Chest CT, axial plane, 120 kVp, kernel LUNG. Slice 122/145 from the bottom of the scan; thickness 2.50 mm; image width 400 mm.
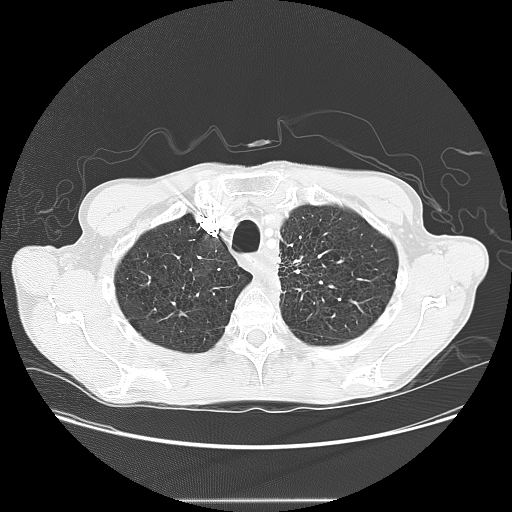
Pulmonary nodule, outlined by one of the four readers. Box on this slice left=291, top=256, right=304, bottom=266, that reader's outline on this slice; longest diameter on this slice 11.9 mm. That reader's ratings, for the whole nodule: texture 5/5 (solid); margin 2/5; sphericity 5/5 (round); calcification absent; internal structure soft tissue; subtlety 4/5; malignancy likelihood 5/5. Scale key (1–5): texture non-solid→solid, margin indistinct→circumscribed, sphericity linear→round, subtlety extremely subtle→obvious, malignancy likelihood highly unlikely→highly suspicious of cancer. Box edges are in pixels from the top-left corner of the image.